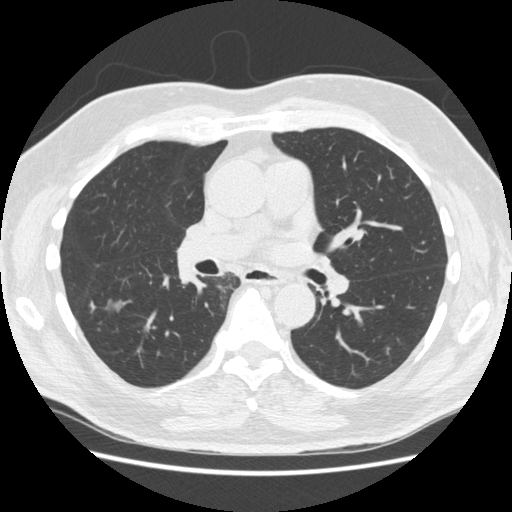
Chest CT, axial plane, 120 kVp, kernel STANDARD. Slice 284/557 from the bottom of the scan; thickness 1.25 mm; image width 360 mm.
Pulmonary nodule outlined by all four readers, three of them on this slice; box left=102, top=298, right=127, bottom=313 (the union of the readers' outlines on this slice); median longest diameter on this slice 13.3 mm (readers' outlines 13.3–18.1 mm). Median ratings and the readers' spread, for the whole nodule: median texture 5/5 (solid) (readers ranged 4/5 to 5/5 (solid)); margin 3.5/5 at the median of four readers, spread 3/5 to 5/5 (circumscribed); median sphericity 3/5 (ovoid) (readers ranged 2/5 to 3/5 (ovoid)); calcification absent, all four readers agreeing; internal structure soft tissue from all four readers; subtlety 5/5 at the median of four readers, spread 4–5; malignancy likelihood 4/5 at the median of four readers, spread 2–5. Scale key (1–5): texture non-solid→solid, margin indistinct→circumscribed, sphericity linear→round, subtlety extremely subtle→obvious, malignancy likelihood highly unlikely→highly suspicious of cancer. Box edges are in pixels from the top-left corner of the image.